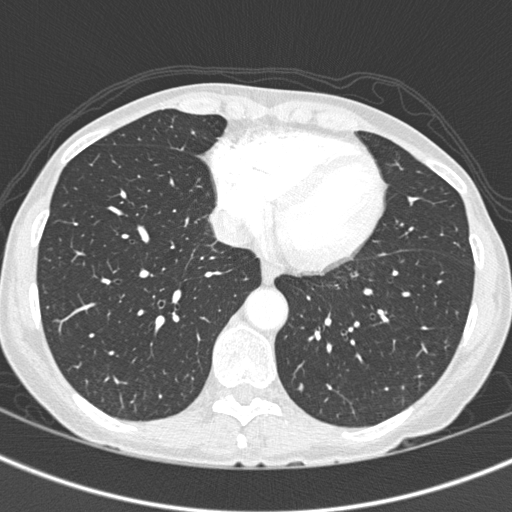
Axial chest CT slice 165 of 375 (counted from the lowest slice); 1.00 mm thick, image width 300 mm. Pulmonary nodule at left=297, top=382, right=304, bottom=392 (box = that reader's outline on this slice), outlined by one of the four readers; longest diameter on this slice 6.3 mm. That reader's ratings, for the whole nodule: texture 3/5 (part-solid); margin 2/5; sphericity 3/5 (ovoid); calcification absent; internal structure soft tissue; subtlety 3/5; malignancy likelihood 3/5. Scale key (1–5): texture non-solid→solid, margin indistinct→circumscribed, sphericity linear→round, subtlety extremely subtle→obvious, malignancy likelihood highly unlikely→highly suspicious of cancer. Box edges are in pixels from the top-left corner of the image.
Scan settings: 120 kVp, B45f reconstruction kernel.